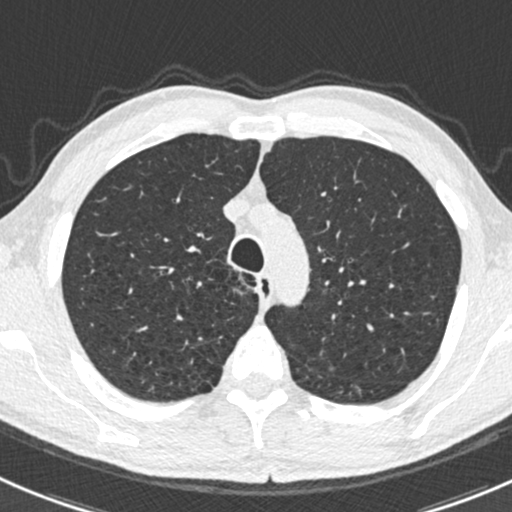
This is axial slice 430 of 538 (slice 1 is the lowest) of a chest CT; the image is 310 mm wide and the slice is 0.75 mm thick. Pulmonary nodule at left=328, top=365, right=336, bottom=372 (box = the one reader's outline on this slice), outlined by all four readers, one of them on this slice; longest diameter on this slice 5.4 mm. The readers' ratings, as ranges where they differ, for the whole nodule: texture 5/5 (solid), all four readers agreeing; margin from 4/5 to 5/5 (circumscribed) across the four readers; sphericity from 4/5 to 5/5 (round) across the four readers; calcification: solid calcification (three), absent (one); internal structure soft tissue from all four readers; subtlety rated between 2 and 5 out of 5 by the four readers; malignancy likelihood 1/5 from all four readers. Scale key (1–5): texture non-solid→solid, margin indistinct→circumscribed, sphericity linear→round, subtlety extremely subtle→obvious, malignancy likelihood highly unlikely→highly suspicious of cancer. Box edges are in pixels from the top-left corner of the image.
Tube voltage 120 kVp; convolution kernel B30f.